Axial slice 135 of 278 of a chest CT (slice 1 is the lowest), reconstructed with the D kernel at 120 kVp; 1.00 mm slice thickness and 416 mm image width.
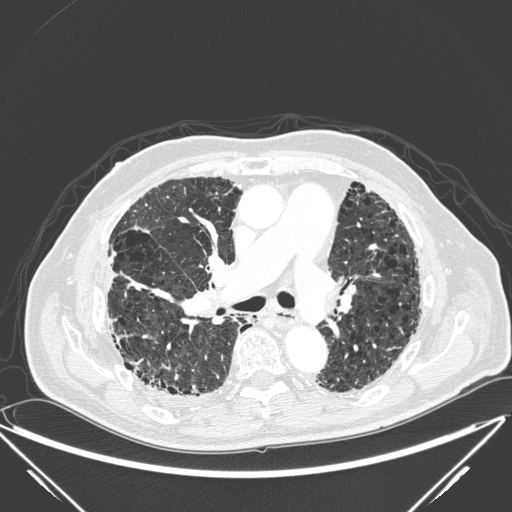
Pulmonary nodule outlined by all four readers, two of them on this slice; box left=162, top=364, right=170, bottom=370 (the union of the readers' outlines on this slice); the two outlines give a longest diameter on this slice between 6.6 and 8.1 mm. The readers' ratings, as ranges where they differ, for the whole nodule: texture 5/5 (solid) from all four readers; margin from 1/5 (indistinct) to 5/5 (circumscribed) across the four readers; sphericity from 2/5 to 5/5 (round) across the four readers; calcification absent, all four readers agreeing; internal structure soft tissue from all four readers; subtlety rated between 4 and 5 out of 5 by the four readers; malignancy likelihood rated between 3 and 5 out of 5 by the four readers. Scale key (1–5): texture non-solid→solid, margin indistinct→circumscribed, sphericity linear→round, subtlety extremely subtle→obvious, malignancy likelihood highly unlikely→highly suspicious of cancer. Box edges are in pixels from the top-left corner of the image.